Axial chest CT slice 143 of 426 (counted from the lowest slice); tube voltage 120 kVp, convolution kernel STANDARD; slices 1.25 mm thick, image width 380 mm.
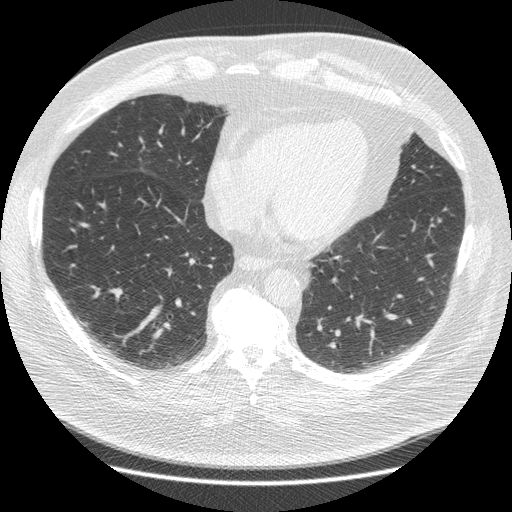
Pulmonary nodule outlined by three of the four readers, two of them on this slice; box left=130, top=101, right=135, bottom=105 (the union of the readers' outlines on this slice); longest diameter on this slice 3.3–4.2 mm across the two outlines. The readers' ratings, as ranges where they differ, for the whole nodule: texture 5/5 (solid), all three readers agreeing; margin 5/5 (circumscribed), all three readers agreeing; sphericity from 3/5 (ovoid) to 5/5 (round) across the three readers; calcification: solid calcification (two), absent (one); internal structure soft tissue, all three readers agreeing; subtlety rated between 4 and 5 out of 5 by the three readers; malignancy likelihood from 1/5 to 3/5 across the three readers. Scale key (1–5): texture non-solid→solid, margin indistinct→circumscribed, sphericity linear→round, subtlety extremely subtle→obvious, malignancy likelihood highly unlikely→highly suspicious of cancer. Box edges are in pixels from the top-left corner of the image.